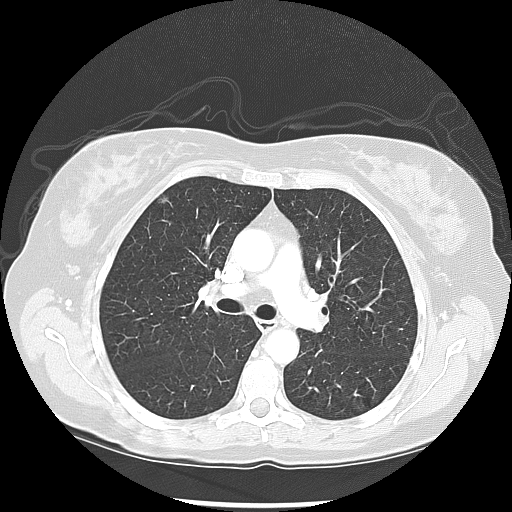
Slice 88/133 of a chest CT, counting up from the lowest; image width 360 mm, slice thickness 2.50 mm. Pulmonary nodule, outlined by two of the four readers. Box on this slice left=157, top=194, right=169, bottom=205, the union of the readers' outlines on this slice; longest diameter on this slice 8.2–9.4 mm across the two outlines. Ratings across the readers, for the whole nodule: texture 1/5 (non-solid) from both readers; margin from 1/5 (indistinct) to 2/5 across the two readers; sphericity from 3/5 (ovoid) to 5/5 (round) across the two readers; calcification absent from both readers; internal structure soft tissue from both readers; subtlety rated between 1 and 2 out of 5 by the two readers; malignancy likelihood 2–3/5 (the readers disagree). Scale key (1–5): texture non-solid→solid, margin indistinct→circumscribed, sphericity linear→round, subtlety extremely subtle→obvious, malignancy likelihood highly unlikely→highly suspicious of cancer. Box edges are in pixels from the top-left corner of the image.
Tube voltage 120 kVp; convolution kernel LUNG.